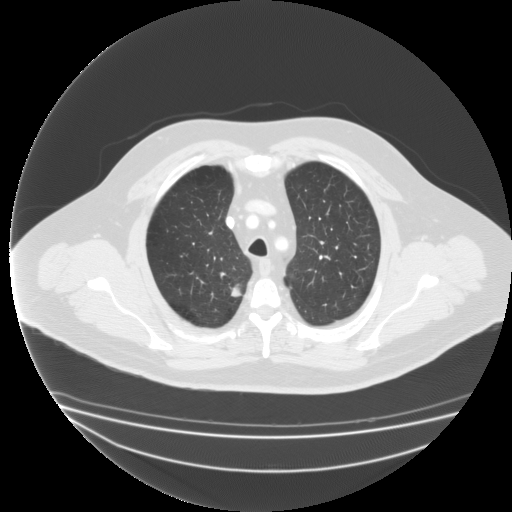
This is axial slice 149 of 183 (slice 1 is the lowest) of a chest CT; the image is 484 mm wide and the slice is 2.00 mm thick. Pulmonary nodule at left=229, top=282, right=243, bottom=298 (box = the union of the readers' outlines on this slice), outlined by three of the four readers; longest diameter on this slice 15.3 mm on average over the three outlines (13.4–17.1 mm). Ratings, by the readers' most common answer with dissent counted, for the whole nodule: texture 5/5 (solid), all three readers agreeing; most readers (two of three) put margin at 3/5, others 4/5 (one); sphericity 4/5 from all three readers; calcification absent from all three readers; internal structure soft tissue, all three readers agreeing; subtlety 5/5 by two of three readers; the rest gave 4/5 (one); malignancy likelihood 4/5 from all three readers. Scale key (1–5): texture non-solid→solid, margin indistinct→circumscribed, sphericity linear→round, subtlety extremely subtle→obvious, malignancy likelihood highly unlikely→highly suspicious of cancer. Box edges are in pixels from the top-left corner of the image.
Acquired at 135 kVp and reconstructed with the FC03 kernel.